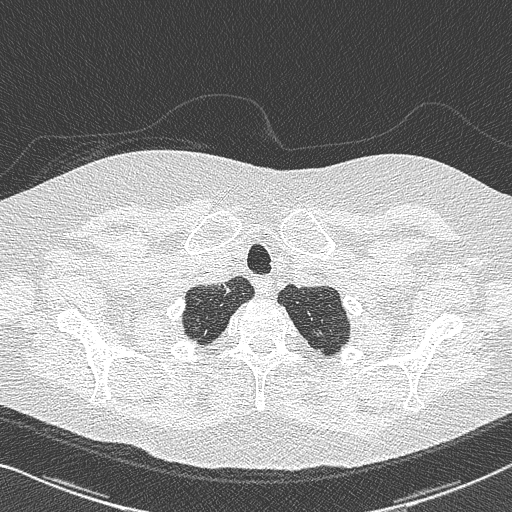
Axial chest CT slice 666 of 733 (counted from the lowest slice); tube voltage 120 kVp, convolution kernel B50f; slices 0.60 mm thick, image width 326 mm.
Pulmonary nodule, outlined by three of the four readers, one of them on this slice. Box on this slice left=313, top=329, right=323, bottom=336, the one reader's outline on this slice; longest diameter on this slice 7.4 mm. Ratings, by the readers' most common answer with dissent counted, for the whole nodule: texture split among the readers: 3/5 (part-solid) (one), 4/5 (one), 5/5 (solid) (one); margin split among the readers: 2/5 (one), 3/5 (one), 4/5 (one); sphericity split among the readers: 2/5 (one), 3/5 (ovoid) (one), 5/5 (round) (one); calcification absent, all three readers agreeing; internal structure soft tissue, all three readers agreeing; most readers (two of three) put subtlety at 4/5, others 5/5 (one); malignancy likelihood 4/5 by two of three readers; the rest gave 3/5 (one). Scale key (1–5): texture non-solid→solid, margin indistinct→circumscribed, sphericity linear→round, subtlety extremely subtle→obvious, malignancy likelihood highly unlikely→highly suspicious of cancer. Box edges are in pixels from the top-left corner of the image.